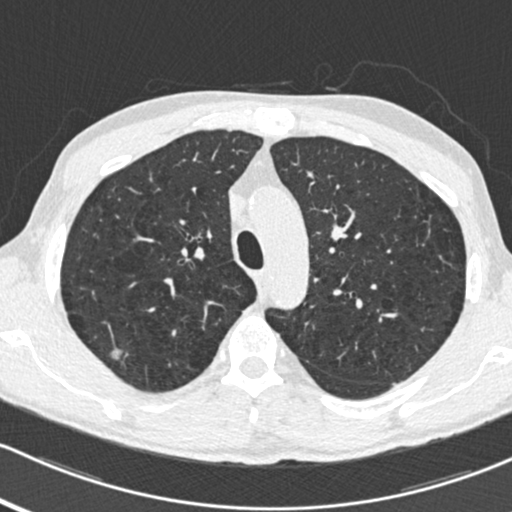
Axial chest CT slice 370 of 483 (counted from the lowest slice); 0.75 mm thick, image width 316 mm. Pulmonary nodule outlined by three of the four readers; box left=109, top=348, right=123, bottom=360 (the union of the readers' outlines on this slice); longest diameter on this slice 8.8 mm on average over the three outlines (8.4–9.4 mm). The readers' prevailing ratings and who disagreed, for the whole nodule: most readers (two of three) put texture at 2/5, others 3/5 (part-solid) (one); margin 2/5 by two of three readers; the rest gave 1/5 (indistinct) (one); most readers (two of three) put sphericity at 3/5 (ovoid), others 4/5 (one); calcification absent, all three readers agreeing; internal structure soft tissue, all three readers agreeing; subtlety 4/5 by two of three readers; the rest gave 2/5 (one); most readers (two of three) put malignancy likelihood at 3/5, others 5/5 (one). Scale key (1–5): texture non-solid→solid, margin indistinct→circumscribed, sphericity linear→round, subtlety extremely subtle→obvious, malignancy likelihood highly unlikely→highly suspicious of cancer. Box edges are in pixels from the top-left corner of the image.
Acquired at 120 kVp and reconstructed with the B30f kernel.